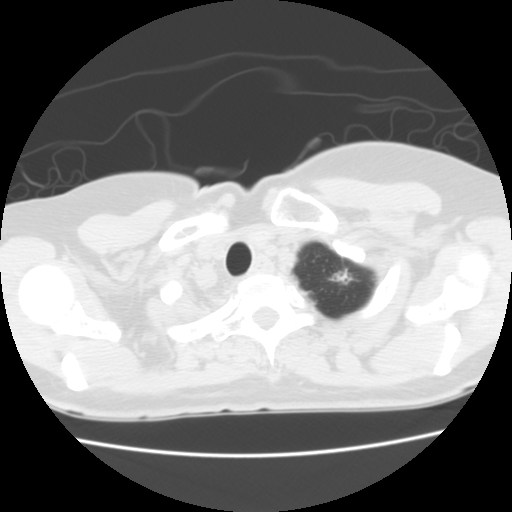
One axial slice (132 of 141, counting up from the lowest) of a chest CT acquired at 120 kVp with the STANDARD kernel; the image is 300 mm wide and the slice is 2.50 mm thick.
Pulmonary nodule at left=327, top=268, right=354, bottom=285 (box = the union of the readers' outlines on this slice), outlined by all four readers; the four outlines give a longest diameter on this slice between 11.2 and 16.1 mm. Ratings across the readers, for the whole nodule: texture from 4/5 to 5/5 (solid) across the four readers; margin from 2/5 to 4/5 across the four readers; sphericity from 3/5 (ovoid) to 5/5 (round) across the four readers; calcification absent from all four readers; internal structure soft tissue, all four readers agreeing; subtlety 5/5 from all four readers; malignancy likelihood from 4/5 to 5/5 across the four readers. Scale key (1–5): texture non-solid→solid, margin indistinct→circumscribed, sphericity linear→round, subtlety extremely subtle→obvious, malignancy likelihood highly unlikely→highly suspicious of cancer. Box edges are in pixels from the top-left corner of the image.